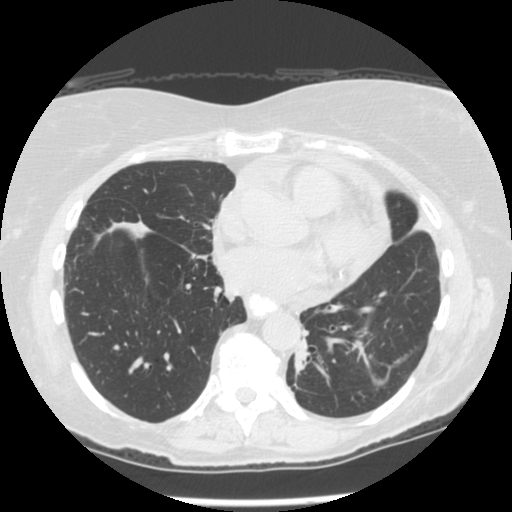
Axial chest CT slice 109 of 241 (counted from the lowest slice); tube voltage 120 kVp, convolution kernel STANDARD; slices 1.25 mm thick, image width 312 mm.
No nodule 3 mm or larger was outlined here by any reader.